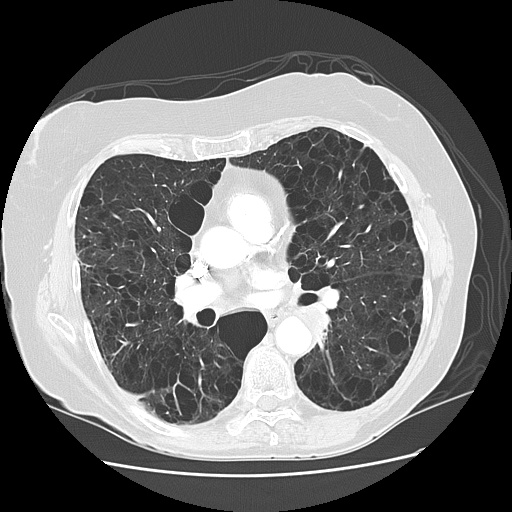
Axial slice 65 of 125 of a chest CT (slice 1 is the lowest), reconstructed with the LUNG kernel at 120 kVp; 2.50 mm slice thickness and 360 mm image width.
Pulmonary nodule outlined by one of the four readers; box left=294, top=308, right=327, bottom=347 (that reader's outline on this slice); longest diameter on this slice 28.0 mm. That reader's ratings, for the whole nodule: texture 5/5 (solid); margin 5/5 (circumscribed); sphericity 5/5 (round); calcification absent; internal structure soft tissue; subtlety 3/5; malignancy likelihood 2/5. Scale key (1–5): texture non-solid→solid, margin indistinct→circumscribed, sphericity linear→round, subtlety extremely subtle→obvious, malignancy likelihood highly unlikely→highly suspicious of cancer. Box edges are in pixels from the top-left corner of the image.